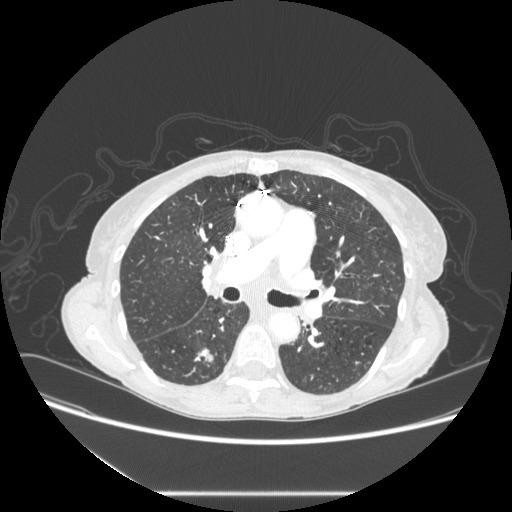
Axial slice 175 of 289 of a chest CT (slice 1 is the lowest), reconstructed with the STANDARD kernel at 120 kVp; 1.25 mm slice thickness and 391 mm image width.
Pulmonary nodule, outlined by all four readers. Box on this slice left=194, top=348, right=214, bottom=363, the union of the readers' outlines on this slice; median longest diameter on this slice 13.9 mm (readers' outlines 12.0–15.4 mm). Median ratings and the readers' spread, for the whole nodule: texture 4.5/5 at the median of four readers, spread 4/5 to 5/5 (solid); margin 4/5 from all four readers; sphericity 3/5 (ovoid) at the median of four readers, spread 3/5 (ovoid) to 5/5 (round); calcification absent from all four readers; internal structure soft tissue, all four readers agreeing; subtlety 5/5 at the median of four readers, spread 4–5; median malignancy likelihood 4.5/5 (readers ranged 3–5). Scale key (1–5): texture non-solid→solid, margin indistinct→circumscribed, sphericity linear→round, subtlety extremely subtle→obvious, malignancy likelihood highly unlikely→highly suspicious of cancer. Box edges are in pixels from the top-left corner of the image.